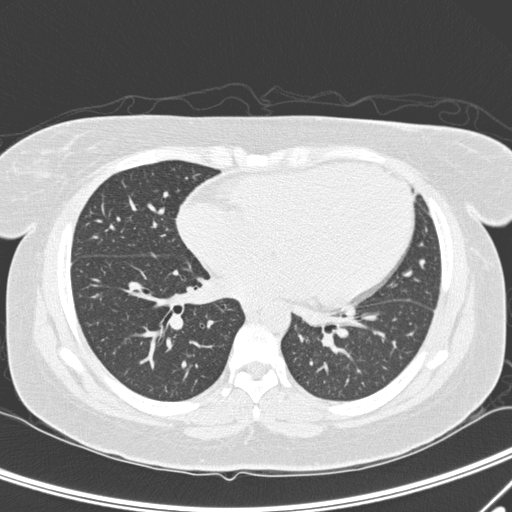
Slice 99/231 of a chest CT, counting up from the lowest; image width 341 mm, slice thickness 1.00 mm. None of the four readers outlined a nodule of 3 mm or more on this slice.
Tube voltage 120 kVp; convolution kernel D.